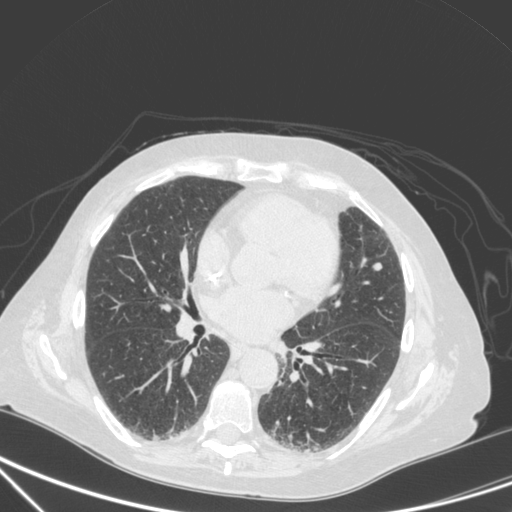
One axial slice (157 of 350, counting up from the lowest) of a chest CT acquired at 120 kVp with the C kernel; the image is 371 mm wide and the slice is 1.50 mm thick.
Pulmonary nodule outlined by all four readers; box left=370, top=261, right=383, bottom=271 (the union of the readers' outlines on this slice); longest diameter on this slice 7.1–9.7 mm across the four outlines. The readers' ratings, as ranges where they differ, for the whole nodule: texture from 4/5 to 5/5 (solid) across the four readers; margin from 4/5 to 5/5 (circumscribed) across the four readers; sphericity from 3/5 (ovoid) to 4/5 across the four readers; calcification absent, all four readers agreeing; internal structure soft tissue from all four readers; subtlety 5/5 from all four readers; malignancy likelihood from 2/5 to 5/5 across the four readers. Scale key (1–5): texture non-solid→solid, margin indistinct→circumscribed, sphericity linear→round, subtlety extremely subtle→obvious, malignancy likelihood highly unlikely→highly suspicious of cancer. Box edges are in pixels from the top-left corner of the image.